Axial slice 350 of 474 of a chest CT (slice 1 is the lowest), reconstructed with the STANDARD kernel at 120 kVp; 1.25 mm slice thickness and 320 mm image width.
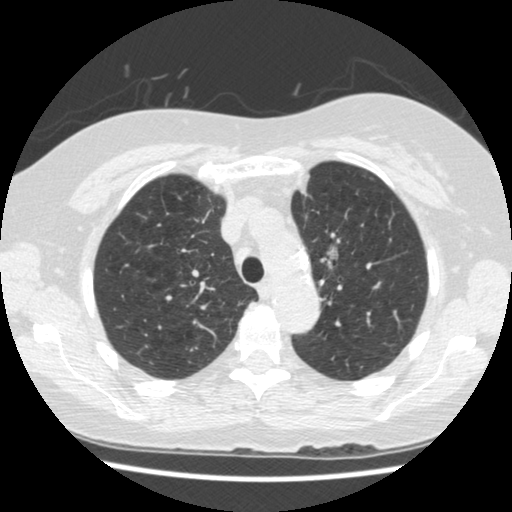
Pulmonary nodule outlined by one of the four readers; box left=320, top=246, right=338, bottom=270 (that reader's outline on this slice); longest diameter on this slice 15.3 mm. Ratings by that reader, for the whole nodule: texture 1/5 (non-solid); margin 2/5; sphericity 3/5 (ovoid); calcification absent; internal structure soft tissue; subtlety 3/5; malignancy likelihood 2/5. Scale key (1–5): texture non-solid→solid, margin indistinct→circumscribed, sphericity linear→round, subtlety extremely subtle→obvious, malignancy likelihood highly unlikely→highly suspicious of cancer. Box edges are in pixels from the top-left corner of the image.